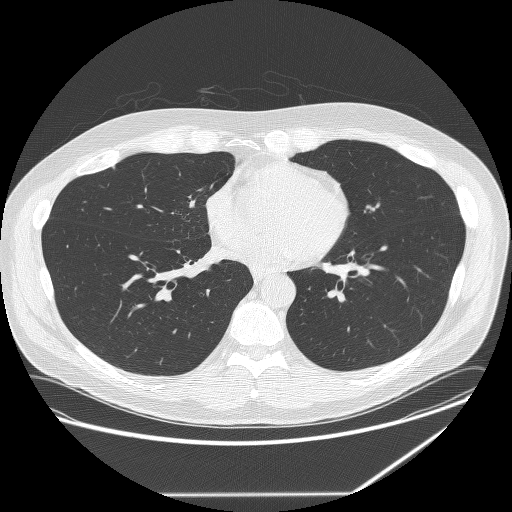
This is axial slice 125 of 291 (slice 1 is the lowest) of a chest CT; the image is 420 mm wide and the slice is 1.25 mm thick. Pulmonary nodule, outlined by all four readers, three of them on this slice. Box on this slice left=112, top=165, right=115, bottom=169, the union of the readers' outlines on this slice; the three outlines give a longest diameter on this slice between 2.3 and 3.7 mm. The readers' ratings, as ranges where they differ, for the whole nodule: texture 5/5 (solid), all four readers agreeing; margin from 4/5 to 5/5 (circumscribed) across the four readers; sphericity from 3/5 (ovoid) to 5/5 (round) across the four readers; calcification absent, all four readers agreeing; internal structure soft tissue from all four readers; subtlety from 2/5 to 4/5 across the four readers; malignancy likelihood 1–3/5 (the readers disagree). Scale key (1–5): texture non-solid→solid, margin indistinct→circumscribed, sphericity linear→round, subtlety extremely subtle→obvious, malignancy likelihood highly unlikely→highly suspicious of cancer. Box edges are in pixels from the top-left corner of the image.
Acquired at 120 kVp and reconstructed with the BONE kernel.